Axial slice 127 of 458 of a chest CT (slice 1 is the lowest), reconstructed with the STANDARD kernel at 120 kVp; 1.25 mm slice thickness and 320 mm image width.
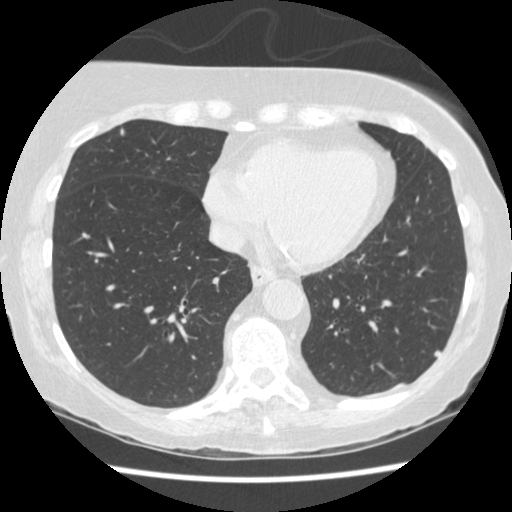
Pulmonary nodule at left=433, top=349, right=442, bottom=358 (box = the union of the readers' outlines on this slice), outlined by all four readers; median longest diameter on this slice 5.4 mm (readers' outlines 4.9–6.4 mm). Median ratings and the readers' spread, for the whole nodule: texture 5/5 (solid) at the median of four readers, spread 4/5 to 5/5 (solid); margin 5/5 (circumscribed) at the median of four readers, spread 3/5 to 5/5 (circumscribed); sphericity 4/5 at the median of four readers, spread 2/5 to 4/5; calcification absent, all four readers agreeing; internal structure soft tissue from all four readers; subtlety 4/5 at the median of four readers, spread 3–5; median malignancy likelihood 2.5/5 (readers ranged 2–3). Scale key (1–5): texture non-solid→solid, margin indistinct→circumscribed, sphericity linear→round, subtlety extremely subtle→obvious, malignancy likelihood highly unlikely→highly suspicious of cancer. Box edges are in pixels from the top-left corner of the image.